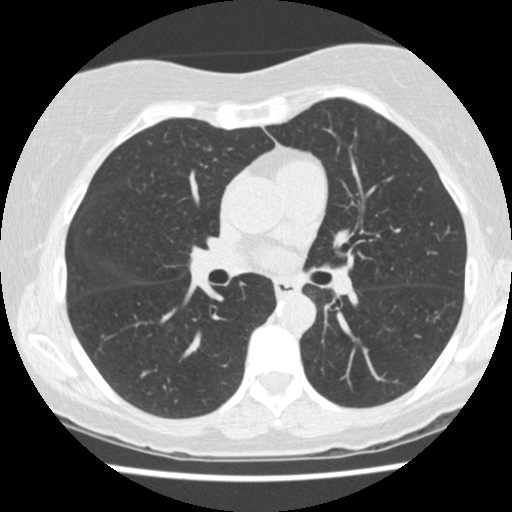
Axial slice 245 of 458 of a chest CT (slice 1 is the lowest), reconstructed with the STANDARD kernel at 120 kVp; 1.25 mm slice thickness and 300 mm image width.
Pulmonary nodule outlined by one of the four readers; box left=87, top=229, right=91, bottom=234 (that reader's outline on this slice); longest diameter on this slice 3.3 mm. Ratings by that reader, for the whole nodule: texture 1/5 (non-solid); margin 2/5; sphericity 4/5; calcification absent; internal structure soft tissue; subtlety 2/5; malignancy likelihood 2/5. Scale key (1–5): texture non-solid→solid, margin indistinct→circumscribed, sphericity linear→round, subtlety extremely subtle→obvious, malignancy likelihood highly unlikely→highly suspicious of cancer. Box edges are in pixels from the top-left corner of the image.